Axial chest CT slice 54 of 99 (counted from the lowest slice); tube voltage 135 kVp, convolution kernel FC01; slices 3.00 mm thick, image width 357 mm.
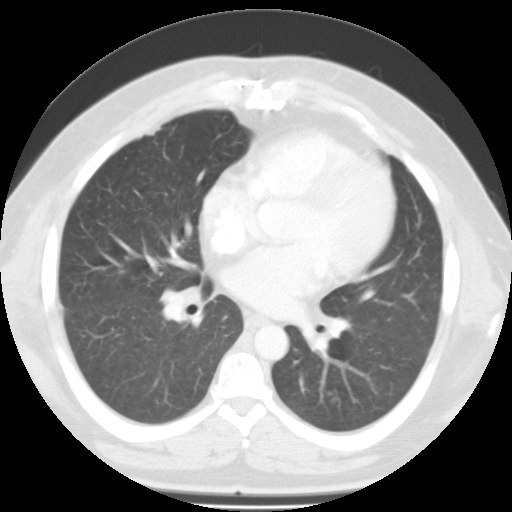
Pulmonary nodule at left=331, top=398, right=336, bottom=403 (box = that reader's outline on this slice), outlined by one of the four readers; longest diameter on this slice 4.1 mm. That reader's ratings, for the whole nodule: texture 3/5 (part-solid); margin 3/5; sphericity 3/5 (ovoid); calcification absent; internal structure soft tissue; subtlety 3/5; malignancy likelihood 3/5. Scale key (1–5): texture non-solid→solid, margin indistinct→circumscribed, sphericity linear→round, subtlety extremely subtle→obvious, malignancy likelihood highly unlikely→highly suspicious of cancer. Box edges are in pixels from the top-left corner of the image.